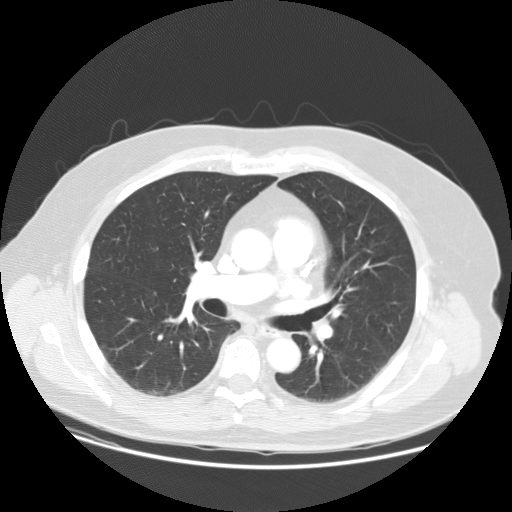
Axial chest CT slice 62 of 115 (counted from the lowest slice); 2.50 mm thick, image width 420 mm. This slice carries no reader outline of a nodule 3 mm or larger.
Scan settings: 120 kVp, STANDARD reconstruction kernel.